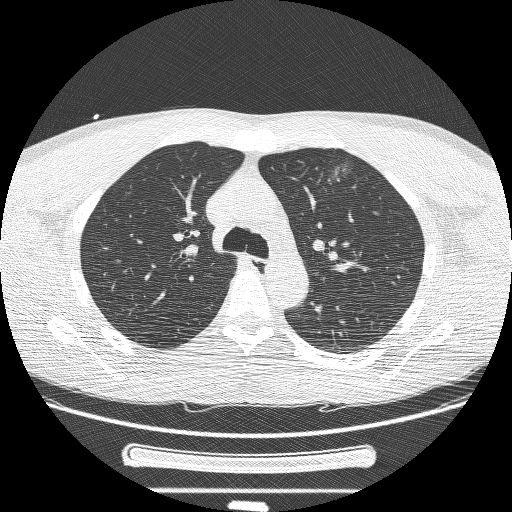
Chest CT, axial plane, 120 kVp, kernel BONE. Slice 169/244 from the bottom of the scan; thickness 1.25 mm; image width 373 mm.
Pulmonary nodule, outlined by three of the four readers, one of them on this slice. Box on this slice left=329, top=159, right=351, bottom=181, the one reader's outline on this slice; longest diameter on this slice 19.0 mm. Ratings, by the readers' most common answer with dissent counted, for the whole nodule: most readers (two of three) put texture at 5/5 (solid), others 3/5 (part-solid) (one); margin split among the readers: 1/5 (indistinct) (one), 2/5 (one), 3/5 (one); sphericity split among the readers: 2/5 (one), 3/5 (ovoid) (one), 4/5 (one); calcification absent, all three readers agreeing; internal structure soft tissue from all three readers; subtlety 5/5 from all three readers; malignancy likelihood 5/5 by two of three readers; the rest gave 3/5 (one). Scale key (1–5): texture non-solid→solid, margin indistinct→circumscribed, sphericity linear→round, subtlety extremely subtle→obvious, malignancy likelihood highly unlikely→highly suspicious of cancer. Box edges are in pixels from the top-left corner of the image.